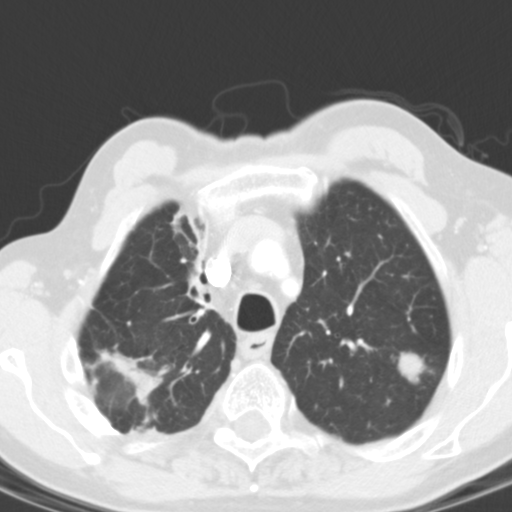
One axial slice (100 of 127, counting up from the lowest) of a chest CT acquired at 120 kVp with the B31f kernel; the image is 275 mm wide and the slice is 3.00 mm thick.
Pulmonary nodule outlined by all four readers; box left=398, top=352, right=426, bottom=383 (the union of the readers' outlines on this slice); longest diameter on this slice 18.4 mm on average over the four outlines (17.3–19.5 mm). Ratings, by the readers' most common answer with dissent counted, for the whole nodule: most readers (three of four) put texture at 5/5 (solid), others 4/5 (one); margin split among the readers: 2/5 (one), 3/5 (one), 4/5 (one), 5/5 (circumscribed) (one); most readers (three of four) put sphericity at 4/5, others 3/5 (ovoid) (one); calcification absent from all four readers; internal structure soft tissue from all four readers; most readers (three of four) put subtlety at 5/5, others 4/5 (one); malignancy likelihood split among the readers: 2/5 (one), 3/5 (one), 4/5 (one), 5/5 (one). Scale key (1–5): texture non-solid→solid, margin indistinct→circumscribed, sphericity linear→round, subtlety extremely subtle→obvious, malignancy likelihood highly unlikely→highly suspicious of cancer. Box edges are in pixels from the top-left corner of the image.